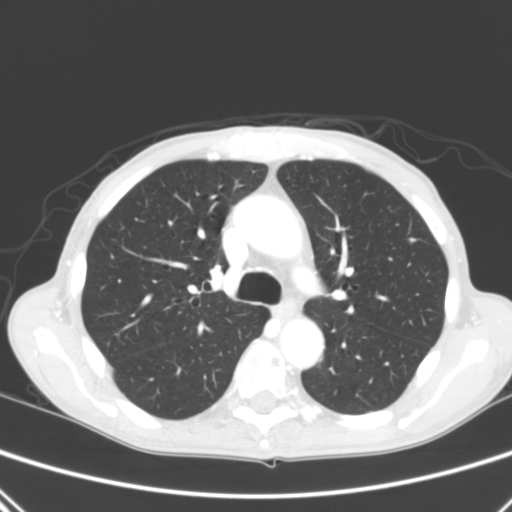
Chest CT, axial plane, 120 kVp, kernel B. Slice 193/290 from the bottom of the scan; thickness 2.00 mm; image width 327 mm.
Pulmonary nodule outlined by one of the four readers; box left=407, top=237, right=416, bottom=243 (that reader's outline on this slice); longest diameter on this slice 6.6 mm. That reader's ratings, for the whole nodule: texture 5/5 (solid); margin 5/5 (circumscribed); sphericity 3/5 (ovoid); calcification absent; internal structure soft tissue; subtlety 3/5; malignancy likelihood 2/5. Scale key (1–5): texture non-solid→solid, margin indistinct→circumscribed, sphericity linear→round, subtlety extremely subtle→obvious, malignancy likelihood highly unlikely→highly suspicious of cancer. Box edges are in pixels from the top-left corner of the image.